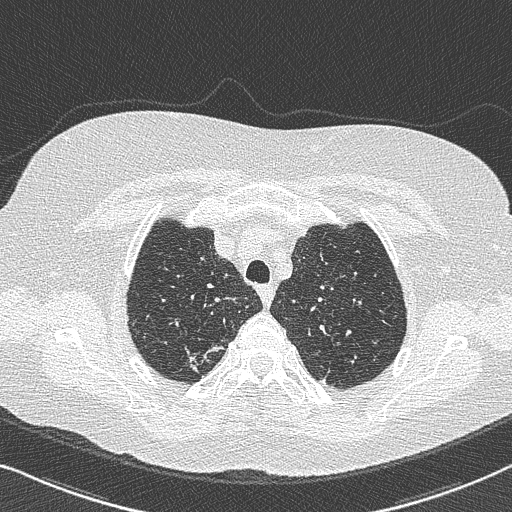
Chest CT, axial plane, 120 kVp, kernel B50f. Slice 598/733 from the bottom of the scan; thickness 0.60 mm; image width 326 mm.
Pulmonary nodule, outlined by all four readers, two of them on this slice. Box on this slice left=186, top=353, right=207, bottom=374, the union of the readers' outlines on this slice; longest diameter on this slice 12.0 mm on average over the two outlines (9.4–14.5 mm). Ratings, by the readers' most common answer with dissent counted, for the whole nodule: most readers (three of four) put texture at 5/5 (solid), others 4/5 (one); margin 3/5 by two of four readers; the rest gave 1/5 (indistinct) (one), 4/5 (one); sphericity 3/5 (ovoid) by two of four readers; the rest gave 2/5 (one), 5/5 (round) (one); calcification absent, all four readers agreeing; internal structure soft tissue from all four readers; most readers (three of four) put subtlety at 5/5, others 4/5 (one); most readers (three of four) put malignancy likelihood at 4/5, others 5/5 (one). Scale key (1–5): texture non-solid→solid, margin indistinct→circumscribed, sphericity linear→round, subtlety extremely subtle→obvious, malignancy likelihood highly unlikely→highly suspicious of cancer. Box edges are in pixels from the top-left corner of the image.